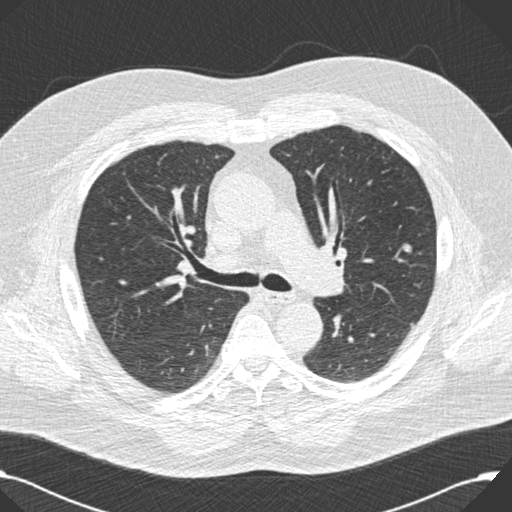
Axial chest CT slice 110 of 176 (counted from the lowest slice); 2.00 mm thick, image width 380 mm. Pulmonary nodule at left=401, top=240, right=414, bottom=254 (box = the union of the readers' outlines on this slice), outlined by all four readers; longest diameter on this slice 10.2 mm on average over the four outlines (8.3–13.2 mm). The readers' prevailing ratings and who disagreed, for the whole nodule: texture 5/5 (solid) from all four readers; most readers (three of four) put margin at 5/5 (circumscribed), others 4/5 (one); most readers (three of four) put sphericity at 4/5, others 5/5 (round) (one); calcification split among the readers: absent (two), non-central calcification (two); internal structure soft tissue, all four readers agreeing; subtlety 5/5 by three of four readers; the rest gave 3/5 (one); malignancy likelihood 2/5 by two of four readers; the rest gave 3/5 (one), 4/5 (one). Scale key (1–5): texture non-solid→solid, margin indistinct→circumscribed, sphericity linear→round, subtlety extremely subtle→obvious, malignancy likelihood highly unlikely→highly suspicious of cancer. Box edges are in pixels from the top-left corner of the image.
Tube voltage 120 kVp; convolution kernel B30f.